Axial slice 141 of 509 of a chest CT (slice 1 is the lowest), reconstructed with the STANDARD kernel at 120 kVp; 1.25 mm slice thickness and 360 mm image width.
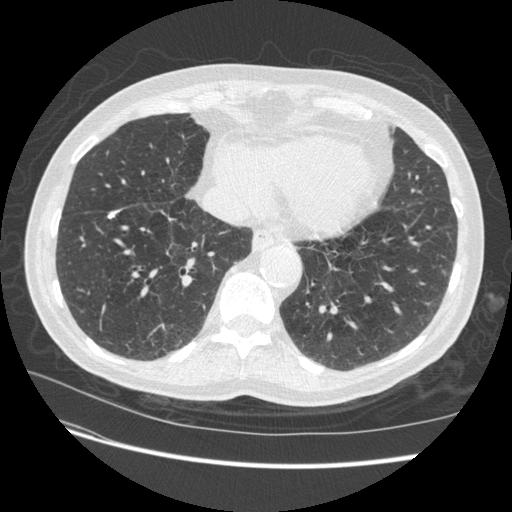
Pulmonary nodule at left=108, top=211, right=118, bottom=218 (box = the union of the readers' outlines on this slice), outlined by three of the four readers; median longest diameter on this slice 7.5 mm (readers' outlines 5.1–8.0 mm). Ratings, median across the readers with their spread, for the whole nodule: texture 5/5 (solid), all three readers agreeing; margin 5/5 (circumscribed) at the median of three readers, spread 4/5 to 5/5 (circumscribed); sphericity 3/5 (ovoid) at the median of three readers, spread 3/5 (ovoid) to 4/5; calcification solid calcification, all three readers agreeing; internal structure soft tissue from all three readers; median subtlety 5/5 (readers ranged 4–5); malignancy likelihood 1/5, all three readers agreeing. Scale key (1–5): texture non-solid→solid, margin indistinct→circumscribed, sphericity linear→round, subtlety extremely subtle→obvious, malignancy likelihood highly unlikely→highly suspicious of cancer. Box edges are in pixels from the top-left corner of the image.